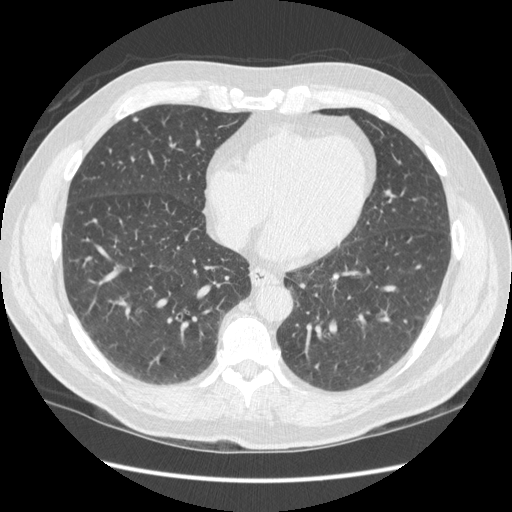
Axial chest CT slice 164 of 449 (counted from the lowest slice); tube voltage 120 kVp, convolution kernel STANDARD; slices 1.25 mm thick, image width 380 mm.
Pulmonary nodule, outlined by one of the four readers. Box on this slice left=132, top=117, right=138, bottom=121, that reader's outline on this slice; longest diameter on this slice 5.0 mm. That reader's ratings, for the whole nodule: texture 5/5 (solid); margin 5/5 (circumscribed); sphericity 5/5 (round); calcification absent; internal structure soft tissue; subtlety 4/5; malignancy likelihood 3/5. Scale key (1–5): texture non-solid→solid, margin indistinct→circumscribed, sphericity linear→round, subtlety extremely subtle→obvious, malignancy likelihood highly unlikely→highly suspicious of cancer. Box edges are in pixels from the top-left corner of the image.